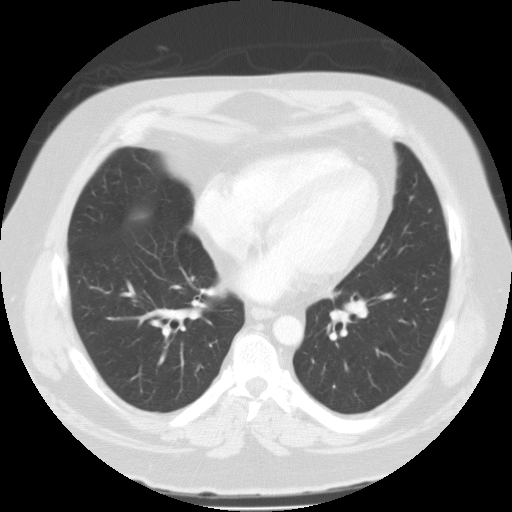
Axial chest CT slice 50 of 115 (counted from the lowest slice); tube voltage 135 kVp, convolution kernel FC01; slices 3.00 mm thick, image width 404 mm.
The readers outlined no nodule of 3 mm or more on this slice.